One axial slice (249 of 369, counting up from the lowest) of a chest CT acquired at 120 kVp with the STANDARD kernel; the image is 360 mm wide and the slice is 1.25 mm thick.
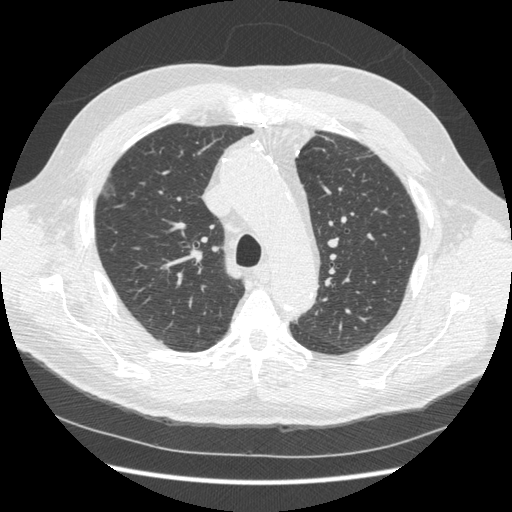
Pulmonary nodule, outlined by one of the four readers. Box on this slice left=103, top=174, right=115, bottom=198, that reader's outline on this slice; longest diameter on this slice 17.2 mm. That reader's ratings, for the whole nodule: texture 1/5 (non-solid); margin 1/5 (indistinct); sphericity 3/5 (ovoid); calcification absent; internal structure soft tissue; subtlety 3/5; malignancy likelihood 3/5. Scale key (1–5): texture non-solid→solid, margin indistinct→circumscribed, sphericity linear→round, subtlety extremely subtle→obvious, malignancy likelihood highly unlikely→highly suspicious of cancer. Box edges are in pixels from the top-left corner of the image.